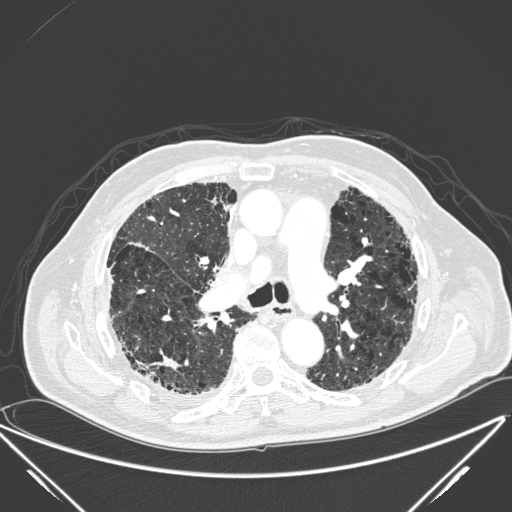
This is axial slice 146 of 278 (slice 1 is the lowest) of a chest CT; the image is 416 mm wide and the slice is 1.00 mm thick. Pulmonary nodule at left=140, top=349, right=182, bottom=372 (box = the union of the readers' outlines on this slice), outlined by all four readers; median longest diameter on this slice 25.3 mm (readers' outlines 9.3–31.8 mm). Ratings, median across the readers with their spread, for the whole nodule: texture 5/5 (solid) from all four readers; median margin 2.5/5 (readers ranged 1/5 (indistinct) to 5/5 (circumscribed)); sphericity 2/5 at the median of four readers, spread 2/5 to 5/5 (round); calcification absent, all four readers agreeing; internal structure soft tissue, all four readers agreeing; median subtlety 4.5/5 (readers ranged 4–5); malignancy likelihood 4.5/5 at the median of four readers, spread 3–5. Scale key (1–5): texture non-solid→solid, margin indistinct→circumscribed, sphericity linear→round, subtlety extremely subtle→obvious, malignancy likelihood highly unlikely→highly suspicious of cancer. Box edges are in pixels from the top-left corner of the image.
Acquired at 120 kVp and reconstructed with the D kernel.